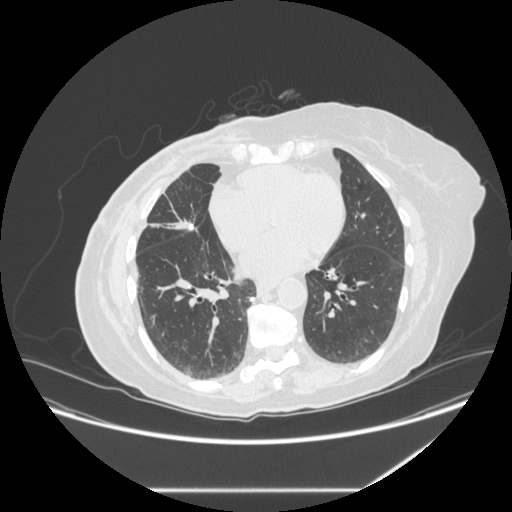
Chest CT, axial plane, 120 kVp, kernel STANDARD. Slice 133/281 from the bottom of the scan; thickness 1.25 mm; image width 418 mm.
Pulmonary nodule at left=249, top=297, right=255, bottom=302 (box = the union of the readers' outlines on this slice), outlined by all four readers; longest diameter on this slice 5.2 mm on average over the four outlines (4.4–5.8 mm). Ratings, by the readers' most common answer with dissent counted, for the whole nodule: texture 5/5 (solid) from all four readers; margin 5/5 (circumscribed), all four readers agreeing; sphericity 5/5 (round) by two of four readers; the rest gave 3/5 (ovoid) (one), 4/5 (one); calcification solid calcification by two of four readers, absent (one), central calcification (one); internal structure soft tissue from all four readers; subtlety split among the readers: 2/5 (one), 3/5 (one), 4/5 (one), 5/5 (one); malignancy likelihood 1/5 by three of four readers; the rest gave 2/5 (one). Scale key (1–5): texture non-solid→solid, margin indistinct→circumscribed, sphericity linear→round, subtlety extremely subtle→obvious, malignancy likelihood highly unlikely→highly suspicious of cancer. Box edges are in pixels from the top-left corner of the image.